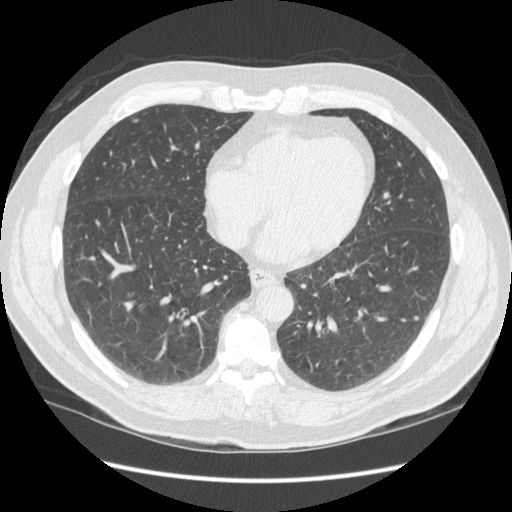
Chest CT, axial plane, 120 kVp, kernel STANDARD. Slice 167/449 from the bottom of the scan; thickness 1.25 mm; image width 380 mm.
Two pulmonary nodules on this slice, listed from the image's left to its right. (1) Pulmonary nodule, outlined by one of the four readers. Box on this slice left=133, top=119, right=138, bottom=123, that reader's outline on this slice; longest diameter on this slice 4.8 mm. That reader's ratings, for the whole nodule: texture 5/5 (solid); margin 5/5 (circumscribed); sphericity 5/5 (round); calcification absent; internal structure soft tissue; subtlety 4/5; malignancy likelihood 3/5. (2) Pulmonary nodule, outlined by one of the four readers. Box on this slice left=415, top=317, right=418, bottom=320, that reader's outline on this slice; longest diameter on this slice 3.1 mm. Ratings by that reader, for the whole nodule: texture 5/5 (solid); margin 5/5 (circumscribed); sphericity 5/5 (round); calcification absent; internal structure soft tissue; subtlety 2/5; malignancy likelihood 2/5. Scale key (1–5): texture non-solid→solid, margin indistinct→circumscribed, sphericity linear→round, subtlety extremely subtle→obvious, malignancy likelihood highly unlikely→highly suspicious of cancer. Box edges are in pixels from the top-left corner of the image.